Axial slice 115 of 503 of a chest CT (slice 1 is the lowest), reconstructed with the STANDARD kernel at 120 kVp; 1.25 mm slice thickness and 380 mm image width.
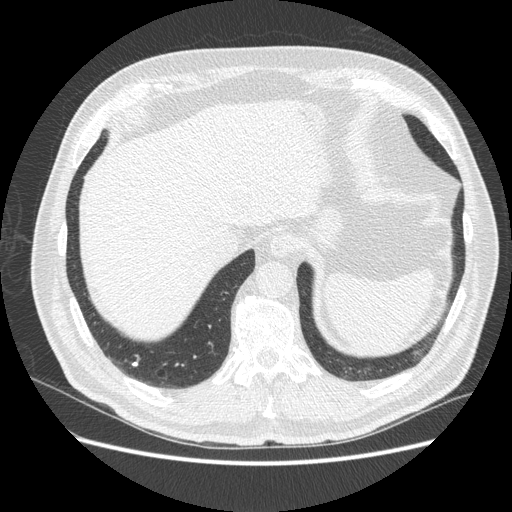
Pulmonary nodule, outlined by one of the four readers. Box on this slice left=132, top=362, right=138, bottom=366, that reader's outline on this slice; longest diameter on this slice 4.7 mm. That reader's ratings, for the whole nodule: texture 5/5 (solid); margin 5/5 (circumscribed); sphericity 3/5 (ovoid); calcification solid calcification; internal structure soft tissue; subtlety 3/5; malignancy likelihood 1/5. Scale key (1–5): texture non-solid→solid, margin indistinct→circumscribed, sphericity linear→round, subtlety extremely subtle→obvious, malignancy likelihood highly unlikely→highly suspicious of cancer. Box edges are in pixels from the top-left corner of the image.